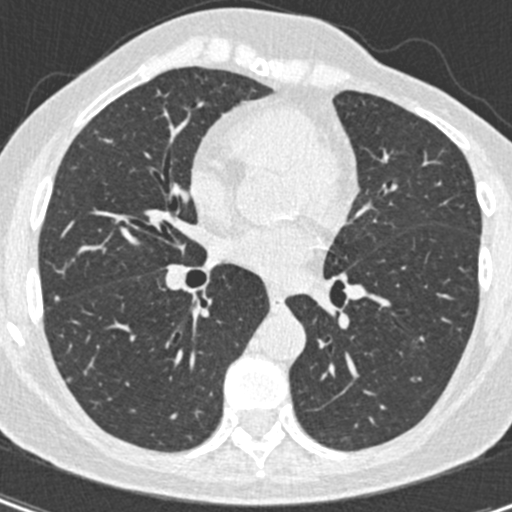
Axial chest CT slice 207 of 408 (counted from the lowest slice); 0.75 mm thick, image width 272 mm. Pulmonary nodule, outlined by one of the four readers. Box on this slice left=55, top=296, right=60, bottom=301, that reader's outline on this slice; longest diameter on this slice 3.4 mm. That reader's ratings, for the whole nodule: texture 5/5 (solid); margin 5/5 (circumscribed); sphericity 5/5 (round); calcification absent; internal structure soft tissue; subtlety 5/5; malignancy likelihood 2/5. Scale key (1–5): texture non-solid→solid, margin indistinct→circumscribed, sphericity linear→round, subtlety extremely subtle→obvious, malignancy likelihood highly unlikely→highly suspicious of cancer. Box edges are in pixels from the top-left corner of the image.
Scan settings: 120 kVp, B30f reconstruction kernel.